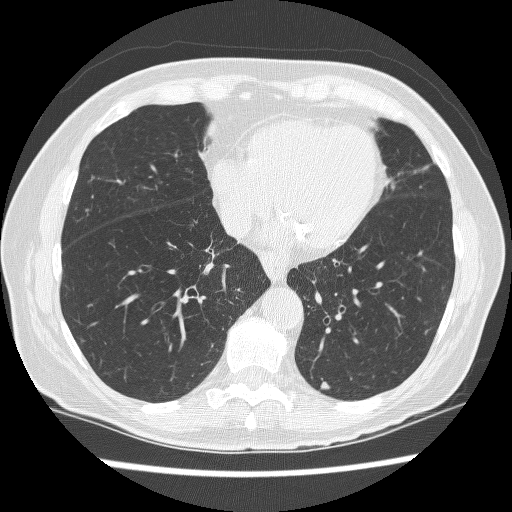
One axial slice (90 of 241, counting up from the lowest) of a chest CT acquired at 120 kVp with the BONE kernel; the image is 312 mm wide and the slice is 1.25 mm thick.
Pulmonary nodule, outlined by three of the four readers. Box on this slice left=319, top=380, right=330, bottom=390, the union of the readers' outlines on this slice; median longest diameter on this slice 6.9 mm (readers' outlines 6.5–7.3 mm). Median ratings and the readers' spread, for the whole nodule: texture 5/5 (solid) at the median of three readers, spread 4/5 to 5/5 (solid); margin 4/5 at the median of three readers, spread 2/5 to 5/5 (circumscribed); sphericity 4/5 at the median of three readers, spread 3/5 (ovoid) to 4/5; calcification absent from all three readers; internal structure soft tissue, all three readers agreeing; subtlety 4/5 at the median of three readers, spread 4–5; median malignancy likelihood 3/5 (readers ranged 2–4). Scale key (1–5): texture non-solid→solid, margin indistinct→circumscribed, sphericity linear→round, subtlety extremely subtle→obvious, malignancy likelihood highly unlikely→highly suspicious of cancer. Box edges are in pixels from the top-left corner of the image.